Axial slice 308 of 636 of a chest CT (slice 1 is the lowest), reconstructed with the B30f kernel at 120 kVp; 0.60 mm slice thickness and 353 mm image width.
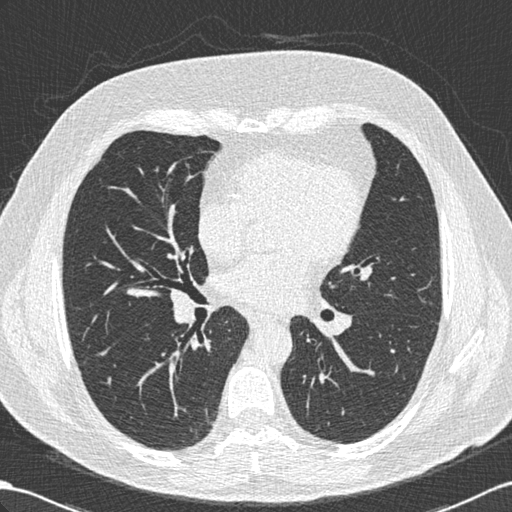
Pulmonary nodule outlined by all four readers, two of them on this slice; box left=98, top=346, right=111, bottom=357 (the union of the readers' outlines on this slice); median longest diameter on this slice 8.7 mm (readers' outlines 6.8–10.5 mm). Ratings, median across the readers with their spread, for the whole nodule: median texture 5/5 (solid) (readers ranged 4/5 to 5/5 (solid)); margin 4/5 at the median of four readers, spread 3/5 to 5/5 (circumscribed); sphericity 3/5 (ovoid), all four readers agreeing; calcification absent, all four readers agreeing; internal structure soft tissue from all four readers; subtlety 4/5 at the median of four readers, spread 3–5; malignancy likelihood 3/5 from all four readers. Scale key (1–5): texture non-solid→solid, margin indistinct→circumscribed, sphericity linear→round, subtlety extremely subtle→obvious, malignancy likelihood highly unlikely→highly suspicious of cancer. Box edges are in pixels from the top-left corner of the image.